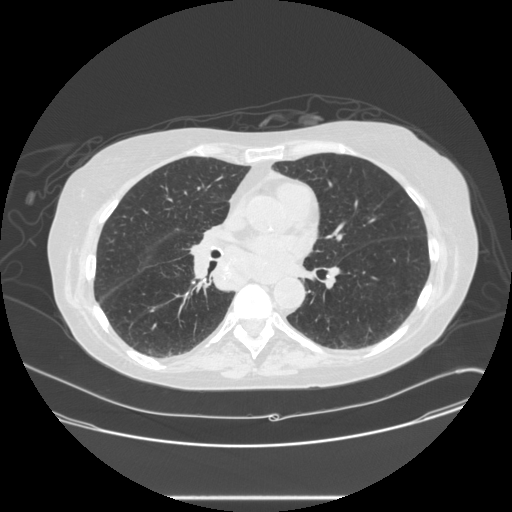
Chest CT, axial plane, 120 kVp, kernel STANDARD. Slice 129/257 from the bottom of the scan; thickness 1.25 mm; image width 403 mm.
This slice carries no reader outline of a nodule 3 mm or larger.